Axial slice 229 of 280 of a chest CT (slice 1 is the lowest), reconstructed with the D kernel at 120 kVp; 1.00 mm slice thickness and 296 mm image width.
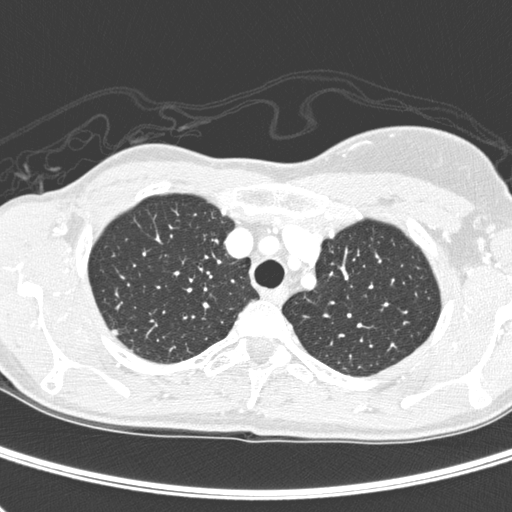
Pulmonary nodule outlined by all four readers; box left=111, top=330, right=119, bottom=338 (the union of the readers' outlines on this slice); longest diameter on this slice 4.7 mm on average over the four outlines (4.2–5.5 mm). The readers' prevailing ratings and who disagreed, for the whole nodule: texture 5/5 (solid), all four readers agreeing; margin 5/5 (circumscribed) by two of four readers; the rest gave 3/5 (one), 4/5 (one); sphericity 5/5 (round) by two of four readers; the rest gave 3/5 (ovoid) (one), 4/5 (one); calcification absent from all four readers; internal structure soft tissue, all four readers agreeing; subtlety 5/5 by two of four readers; the rest gave 3/5 (one), 4/5 (one); malignancy likelihood split among the readers: 2/5 (two), 3/5 (two). Scale key (1–5): texture non-solid→solid, margin indistinct→circumscribed, sphericity linear→round, subtlety extremely subtle→obvious, malignancy likelihood highly unlikely→highly suspicious of cancer. Box edges are in pixels from the top-left corner of the image.